One axial slice (58 of 255, counting up from the lowest) of a chest CT acquired at 120 kVp with the STANDARD kernel; the image is 340 mm wide and the slice is 2.50 mm thick.
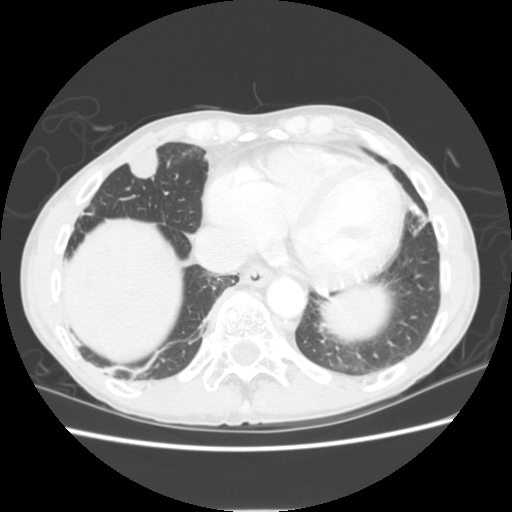
Pulmonary nodule outlined by all four readers; box left=127, top=147, right=160, bottom=181 (the union of the readers' outlines on this slice); median longest diameter on this slice 23.5 mm (readers' outlines 21.4–25.9 mm). Ratings, median across the readers with their spread, for the whole nodule: texture 5/5 (solid) from all four readers; margin 4.5/5 at the median of four readers, spread 4/5 to 5/5 (circumscribed); sphericity 4/5 at the median of four readers, spread 3/5 (ovoid) to 5/5 (round); calcification absent, all four readers agreeing; internal structure soft tissue from all four readers; subtlety 5/5, all four readers agreeing; malignancy likelihood 5/5 at the median of four readers, spread 3–5. Scale key (1–5): texture non-solid→solid, margin indistinct→circumscribed, sphericity linear→round, subtlety extremely subtle→obvious, malignancy likelihood highly unlikely→highly suspicious of cancer. Box edges are in pixels from the top-left corner of the image.